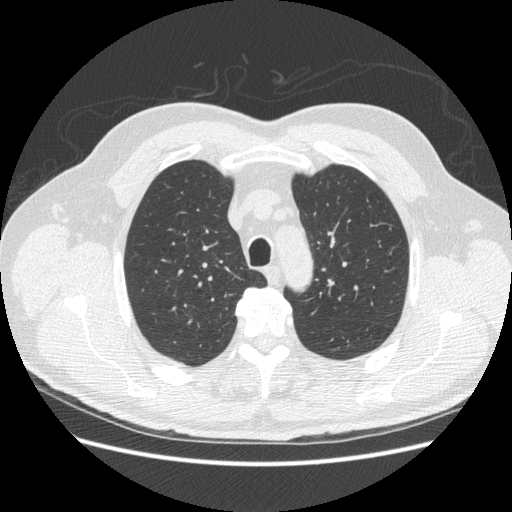
Slice 391/503 of a chest CT, counting up from the lowest; image width 380 mm, slice thickness 1.25 mm. Pulmonary nodule, outlined by one of the four readers. Box on this slice left=387, top=227, right=391, bottom=230, that reader's outline on this slice; longest diameter on this slice 3.7 mm. That reader's ratings, for the whole nodule: texture 4/5; margin 4/5; sphericity 2/5; calcification absent; internal structure soft tissue; subtlety 3/5; malignancy likelihood 4/5. Scale key (1–5): texture non-solid→solid, margin indistinct→circumscribed, sphericity linear→round, subtlety extremely subtle→obvious, malignancy likelihood highly unlikely→highly suspicious of cancer. Box edges are in pixels from the top-left corner of the image.
Acquired at 120 kVp and reconstructed with the STANDARD kernel.